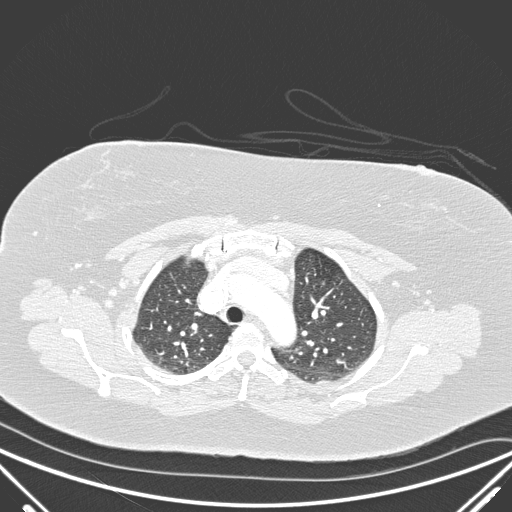
Slice 157/220 of a chest CT, counting up from the lowest; image width 394 mm, slice thickness 1.00 mm. Pulmonary nodule, outlined by all four readers, two of them on this slice. Box on this slice left=321, top=281, right=325, bottom=285, the union of the readers' outlines on this slice; longest diameter on this slice 2.5 mm on average over the two outlines (1.1–3.8 mm). The readers' prevailing ratings and who disagreed, for the whole nodule: most readers (three of four) put texture at 5/5 (solid), others 4/5 (one); margin 4/5 by two of four readers; the rest gave 3/5 (one), 5/5 (circumscribed) (one); sphericity 4/5, all four readers agreeing; calcification absent, all four readers agreeing; internal structure soft tissue, all four readers agreeing; subtlety 4/5 by two of four readers; the rest gave 2/5 (one), 5/5 (one); malignancy likelihood split among the readers: 2/5 (two), 3/5 (two). Scale key (1–5): texture non-solid→solid, margin indistinct→circumscribed, sphericity linear→round, subtlety extremely subtle→obvious, malignancy likelihood highly unlikely→highly suspicious of cancer. Box edges are in pixels from the top-left corner of the image.
Scan settings: 140 kVp, D reconstruction kernel.